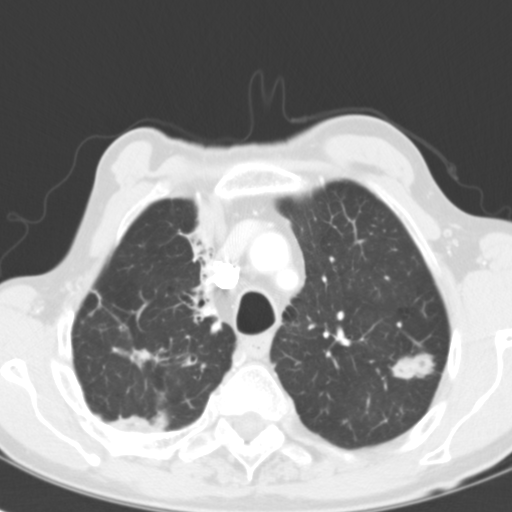
Axial slice 88 of 116 of a chest CT (slice 1 is the lowest), reconstructed with the B31f kernel at 120 kVp; 3.00 mm slice thickness and 280 mm image width.
Pulmonary nodule, outlined by all four readers. Box on this slice left=389, top=352, right=436, bottom=379, the union of the readers' outlines on this slice; the four outlines give a longest diameter on this slice between 23.5 and 25.8 mm. Ratings across the readers, for the whole nodule: texture from 3/5 (part-solid) to 5/5 (solid) across the four readers; margin from 3/5 to 5/5 (circumscribed) across the four readers; sphericity from 3/5 (ovoid) to 4/5 across the four readers; calcification absent from all four readers; internal structure: soft tissue (three), air (one); subtlety 5/5 from all four readers; malignancy likelihood from 2/5 to 5/5 across the four readers. Scale key (1–5): texture non-solid→solid, margin indistinct→circumscribed, sphericity linear→round, subtlety extremely subtle→obvious, malignancy likelihood highly unlikely→highly suspicious of cancer. Box edges are in pixels from the top-left corner of the image.